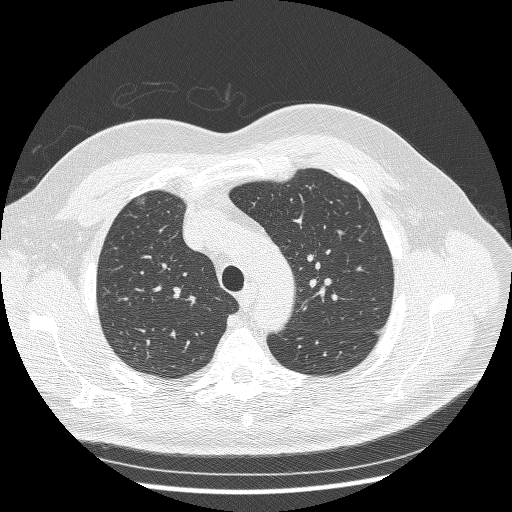
Axial chest CT slice 198 of 250 (counted from the lowest slice); tube voltage 120 kVp, convolution kernel BONE; slices 1.25 mm thick, image width 369 mm.
Pulmonary nodule at left=135, top=195, right=147, bottom=206 (box = the union of the readers' outlines on this slice), outlined by three of the four readers; the three outlines give a longest diameter on this slice between 9.4 and 10.2 mm. The readers' ratings, as ranges where they differ, for the whole nodule: texture 1/5 (non-solid), all three readers agreeing; margin from 1/5 (indistinct) to 2/5 across the three readers; sphericity from 2/5 to 3/5 (ovoid) across the three readers; calcification absent, all three readers agreeing; internal structure soft tissue, all three readers agreeing; subtlety rated between 1 and 3 out of 5 by the three readers; malignancy likelihood rated between 3 and 4 out of 5 by the three readers. Scale key (1–5): texture non-solid→solid, margin indistinct→circumscribed, sphericity linear→round, subtlety extremely subtle→obvious, malignancy likelihood highly unlikely→highly suspicious of cancer. Box edges are in pixels from the top-left corner of the image.